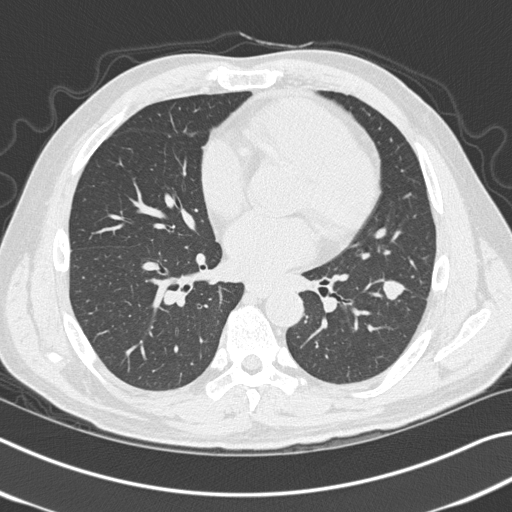
One axial slice (170 of 327, counting up from the lowest) of a chest CT acquired at 120 kVp with the B45f kernel; the image is 340 mm wide and the slice is 1.00 mm thick.
Pulmonary nodule outlined by all four readers; box left=382, top=279, right=407, bottom=302 (the union of the readers' outlines on this slice); median longest diameter on this slice 15.1 mm (readers' outlines 14.6–16.7 mm). Median ratings and the readers' spread, for the whole nodule: texture 5/5 (solid) from all four readers; margin 5/5 (circumscribed) at the median of four readers, spread 4/5 to 5/5 (circumscribed); median sphericity 4.5/5 (readers ranged 3/5 (ovoid) to 5/5 (round)); calcification absent, all four readers agreeing; internal structure soft tissue, all four readers agreeing; subtlety 5/5 at the median of four readers, spread 4–5; median malignancy likelihood 4.5/5 (readers ranged 3–5). Scale key (1–5): texture non-solid→solid, margin indistinct→circumscribed, sphericity linear→round, subtlety extremely subtle→obvious, malignancy likelihood highly unlikely→highly suspicious of cancer. Box edges are in pixels from the top-left corner of the image.